Axial chest CT slice 153 of 308 (counted from the lowest slice); tube voltage 120 kVp, convolution kernel B45f; slices 1.00 mm thick, image width 360 mm.
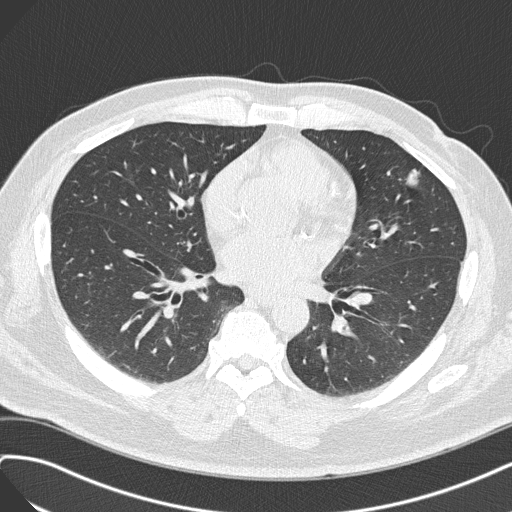
Pulmonary nodule outlined by all four readers; box left=405, top=168, right=422, bottom=188 (the union of the readers' outlines on this slice); longest diameter on this slice 14.1 mm on average over the four outlines (13.0–15.4 mm). The readers' prevailing ratings and who disagreed, for the whole nodule: texture 5/5 (solid) from all four readers; margin split among the readers: 4/5 (two), 5/5 (circumscribed) (two); sphericity split among the readers: 3/5 (ovoid) (two), 5/5 (round) (two); calcification absent, all four readers agreeing; internal structure soft tissue, all four readers agreeing; subtlety 5/5 from all four readers; malignancy likelihood 3/5 by two of four readers; the rest gave 4/5 (one), 5/5 (one). Scale key (1–5): texture non-solid→solid, margin indistinct→circumscribed, sphericity linear→round, subtlety extremely subtle→obvious, malignancy likelihood highly unlikely→highly suspicious of cancer. Box edges are in pixels from the top-left corner of the image.